Chest CT, axial plane, 120 kVp, kernel B31f. Slice 40/106 from the bottom of the scan; thickness 3.00 mm; image width 361 mm.
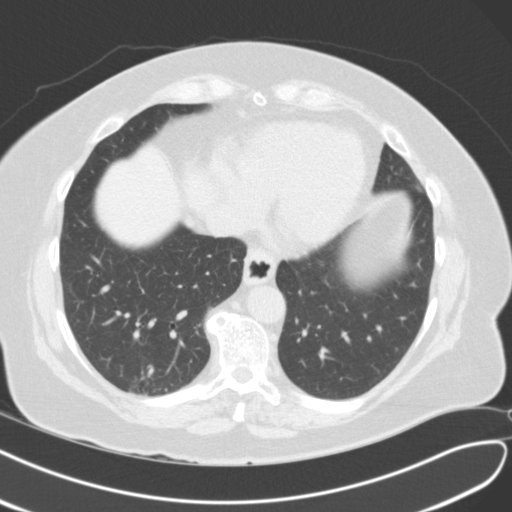
Pulmonary nodule outlined by all four readers, two of them on this slice; box left=128, top=371, right=151, bottom=393 (the union of the readers' outlines on this slice); the two outlines give a longest diameter on this slice between 12.3 and 14.5 mm. The readers' ratings, as ranges where they differ, for the whole nodule: texture from 4/5 to 5/5 (solid) across the four readers; margin from 3/5 to 5/5 (circumscribed) across the four readers; sphericity from 4/5 to 5/5 (round) across the four readers; calcification absent, all four readers agreeing; internal structure: soft tissue (three), air (one); subtlety rated between 4 and 5 out of 5 by the four readers; malignancy likelihood 1–5/5 (the readers disagree). Scale key (1–5): texture non-solid→solid, margin indistinct→circumscribed, sphericity linear→round, subtlety extremely subtle→obvious, malignancy likelihood highly unlikely→highly suspicious of cancer. Box edges are in pixels from the top-left corner of the image.